Chest CT, axial plane, 120 kVp, kernel B50f. Slice 292/588 from the bottom of the scan; thickness 0.60 mm; image width 263 mm.
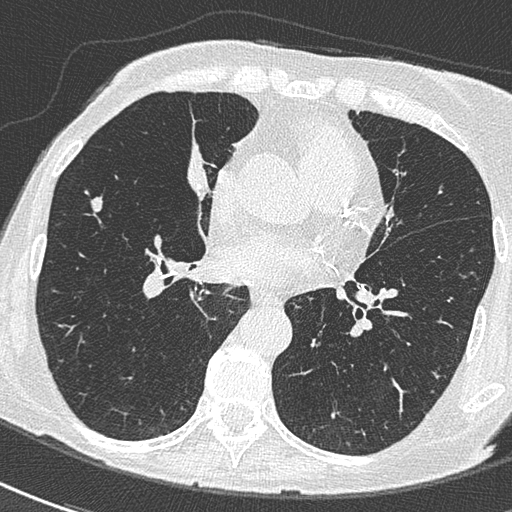
Pulmonary nodule outlined by all four readers; box left=90, top=194, right=103, bottom=214 (the union of the readers' outlines on this slice); longest diameter on this slice 8.3–10.1 mm across the four outlines. Ratings across the readers, for the whole nodule: texture 5/5 (solid) from all four readers; margin from 4/5 to 5/5 (circumscribed) across the four readers; sphericity from 3/5 (ovoid) to 5/5 (round) across the four readers; calcification absent from all four readers; internal structure soft tissue from all four readers; subtlety 4–5/5 (the readers disagree); malignancy likelihood from 2/5 to 3/5 across the four readers. Scale key (1–5): texture non-solid→solid, margin indistinct→circumscribed, sphericity linear→round, subtlety extremely subtle→obvious, malignancy likelihood highly unlikely→highly suspicious of cancer. Box edges are in pixels from the top-left corner of the image.